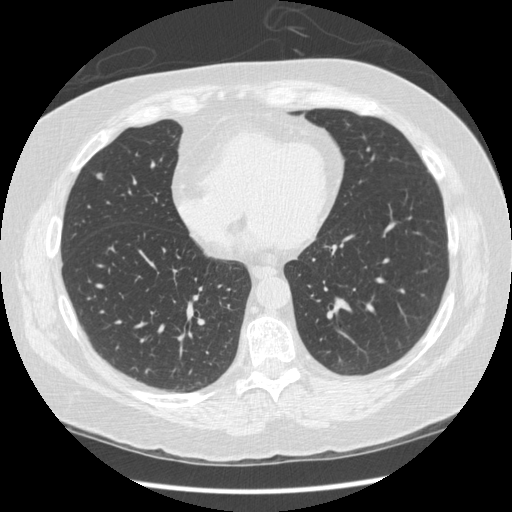
Axial chest CT slice 154 of 436 (counted from the lowest slice); 1.25 mm thick, image width 360 mm. Pulmonary nodule at left=95, top=172, right=104, bottom=181 (box = the union of the readers' outlines on this slice), outlined by all four readers; longest diameter on this slice 7.0 mm on average over the four outlines (5.0–8.0 mm). Ratings, by the readers' most common answer with dissent counted, for the whole nodule: texture 5/5 (solid) from all four readers; margin 4/5 by three of four readers; the rest gave 5/5 (circumscribed) (one); sphericity 5/5 (round) by two of four readers; the rest gave 3/5 (ovoid) (one), 4/5 (one); calcification absent from all four readers; internal structure soft tissue from all four readers; subtlety 4/5 by two of four readers; the rest gave 3/5 (one), 5/5 (one); malignancy likelihood 3/5 by two of four readers; the rest gave 2/5 (one), 4/5 (one). Scale key (1–5): texture non-solid→solid, margin indistinct→circumscribed, sphericity linear→round, subtlety extremely subtle→obvious, malignancy likelihood highly unlikely→highly suspicious of cancer. Box edges are in pixels from the top-left corner of the image.
Acquired at 120 kVp and reconstructed with the STANDARD kernel.